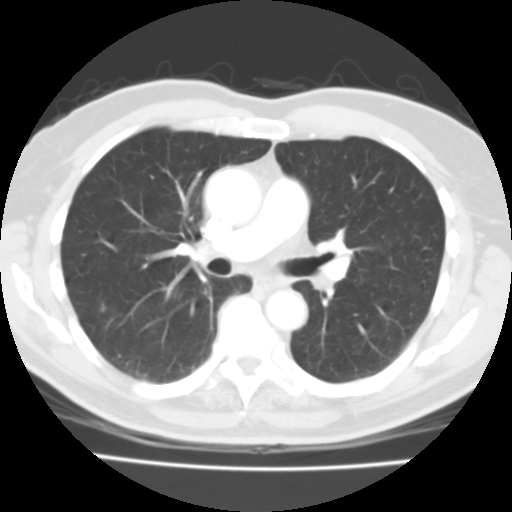
Axial chest CT slice 78 of 119 (counted from the lowest slice); tube voltage 135 kVp, convolution kernel FC01; slices 3.00 mm thick, image width 311 mm.
None of the four readers outlined a nodule of 3 mm or more on this slice.